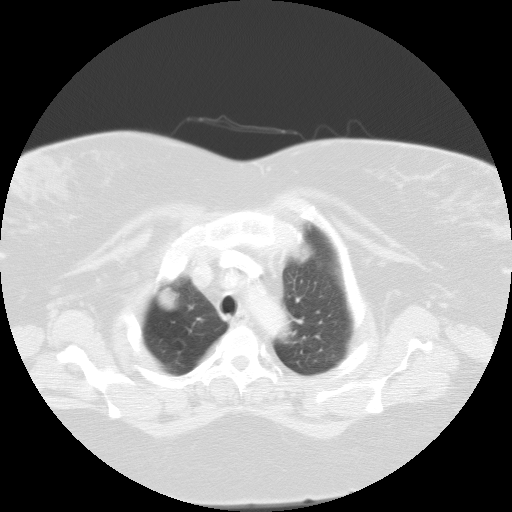
Axial slice 86 of 102 of a chest CT (slice 1 is the lowest), reconstructed with the FC01 kernel at 135 kVp; 3.00 mm slice thickness and 414 mm image width.
Pulmonary nodule, outlined by all four readers. Box on this slice left=156, top=284, right=180, bottom=311, the union of the readers' outlines on this slice; median longest diameter on this slice 20.0 mm (readers' outlines 18.1–22.0 mm). Median ratings and the readers' spread, for the whole nodule: texture 5/5 (solid) from all four readers; margin 5/5 (circumscribed) from all four readers; sphericity 4.5/5 at the median of four readers, spread 4/5 to 5/5 (round); calcification absent from all four readers; internal structure soft tissue from all four readers; subtlety 5/5 from all four readers; malignancy likelihood 5/5 at the median of four readers, spread 2–5. Scale key (1–5): texture non-solid→solid, margin indistinct→circumscribed, sphericity linear→round, subtlety extremely subtle→obvious, malignancy likelihood highly unlikely→highly suspicious of cancer. Box edges are in pixels from the top-left corner of the image.